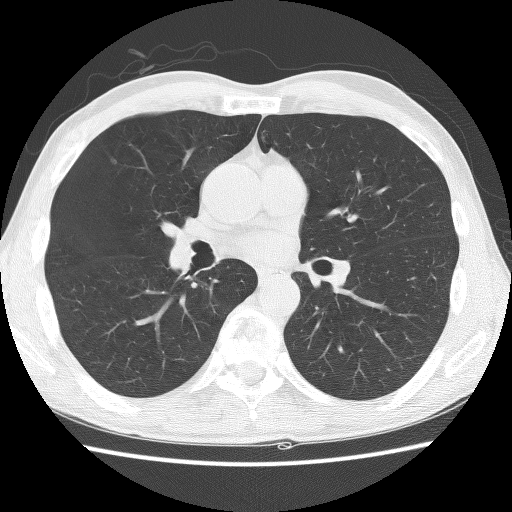
One axial slice (68 of 136, counting up from the lowest) of a chest CT acquired at 140 kVp with the BONE kernel; the image is 331 mm wide and the slice is 2.50 mm thick.
Pulmonary nodule, outlined by one of the four readers. Box on this slice left=111, top=158, right=116, bottom=164, that reader's outline on this slice; longest diameter on this slice 4.3 mm. Ratings by that reader, for the whole nodule: texture 2/5; margin 3/5; sphericity 3/5 (ovoid); calcification absent; internal structure soft tissue; subtlety 2/5; malignancy likelihood 3/5. Scale key (1–5): texture non-solid→solid, margin indistinct→circumscribed, sphericity linear→round, subtlety extremely subtle→obvious, malignancy likelihood highly unlikely→highly suspicious of cancer. Box edges are in pixels from the top-left corner of the image.